Axial chest CT slice 330 of 487 (counted from the lowest slice); tube voltage 120 kVp, convolution kernel STANDARD; slices 1.25 mm thick, image width 300 mm.
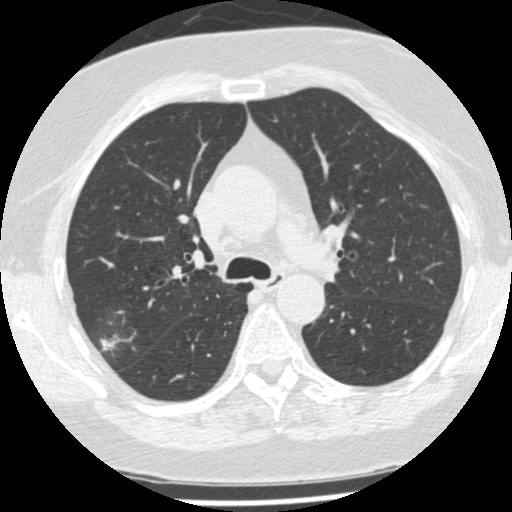
Pulmonary nodule outlined by two of the four readers; box left=93, top=329, right=130, bottom=361 (the union of the readers' outlines on this slice); longest diameter on this slice 8.7–23.8 mm across the two outlines. Ratings across the readers, for the whole nodule: texture 3/5 (part-solid) from both readers; margin from 1/5 (indistinct) to 2/5 across the two readers; sphericity 4/5, both readers agreeing; calcification absent, both readers agreeing; internal structure soft tissue, both readers agreeing; subtlety 4/5 from both readers; malignancy likelihood rated between 3 and 4 out of 5 by the two readers. Scale key (1–5): texture non-solid→solid, margin indistinct→circumscribed, sphericity linear→round, subtlety extremely subtle→obvious, malignancy likelihood highly unlikely→highly suspicious of cancer. Box edges are in pixels from the top-left corner of the image.